Axial slice 43 of 118 of a chest CT (slice 1 is the lowest), reconstructed with the B31f kernel at 120 kVp; 3.00 mm slice thickness and 362 mm image width.
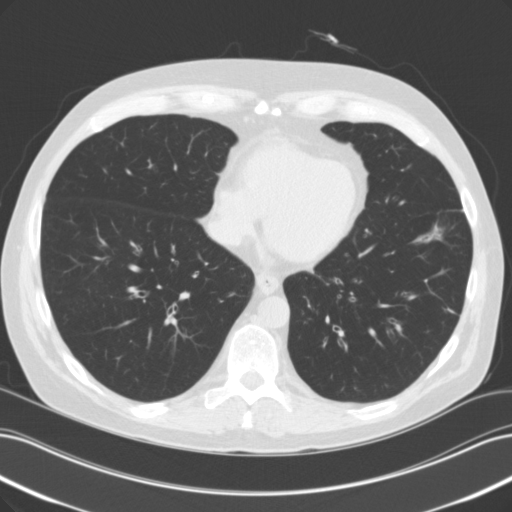
Pulmonary nodule, outlined by all four readers, three of them on this slice. Box on this slice left=447, top=308, right=455, bottom=314, the union of the readers' outlines on this slice; longest diameter on this slice 5.7–6.7 mm across the three outlines. Ratings across the readers, for the whole nodule: texture from 4/5 to 5/5 (solid) across the four readers; margin from 4/5 to 5/5 (circumscribed) across the four readers; sphericity 2/5 from all four readers; calcification absent from all four readers; internal structure soft tissue from all four readers; subtlety from 3/5 to 5/5 across the four readers; malignancy likelihood rated between 1 and 3 out of 5 by the four readers. Scale key (1–5): texture non-solid→solid, margin indistinct→circumscribed, sphericity linear→round, subtlety extremely subtle→obvious, malignancy likelihood highly unlikely→highly suspicious of cancer. Box edges are in pixels from the top-left corner of the image.